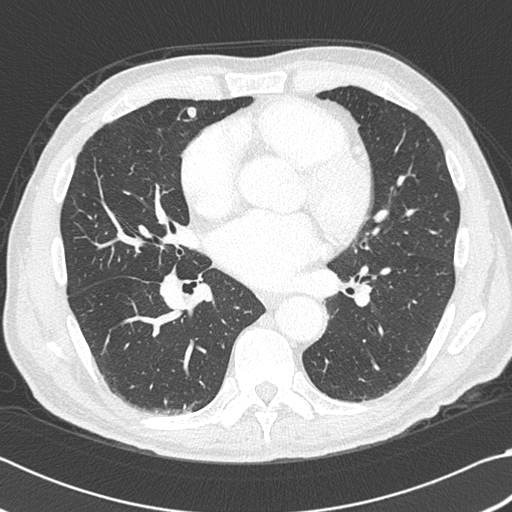
Chest CT, axial plane, 120 kVp, kernel B45f. Slice 200/383 from the bottom of the scan; thickness 1.00 mm; image width 340 mm.
Pulmonary nodule at left=187, top=107, right=197, bottom=118 (box = the union of the readers' outlines on this slice), outlined by all four readers; median longest diameter on this slice 7.9 mm (readers' outlines 7.7–8.1 mm). Ratings, median across the readers with their spread, for the whole nodule: texture 5/5 (solid), all four readers agreeing; margin 5/5 (circumscribed) from all four readers; sphericity 4.5/5 at the median of four readers, spread 3/5 (ovoid) to 5/5 (round); calcification: absent (three), solid calcification (one); internal structure soft tissue, all four readers agreeing; subtlety 4.5/5 at the median of four readers, spread 4–5; median malignancy likelihood 2.5/5 (readers ranged 1–4). Scale key (1–5): texture non-solid→solid, margin indistinct→circumscribed, sphericity linear→round, subtlety extremely subtle→obvious, malignancy likelihood highly unlikely→highly suspicious of cancer. Box edges are in pixels from the top-left corner of the image.